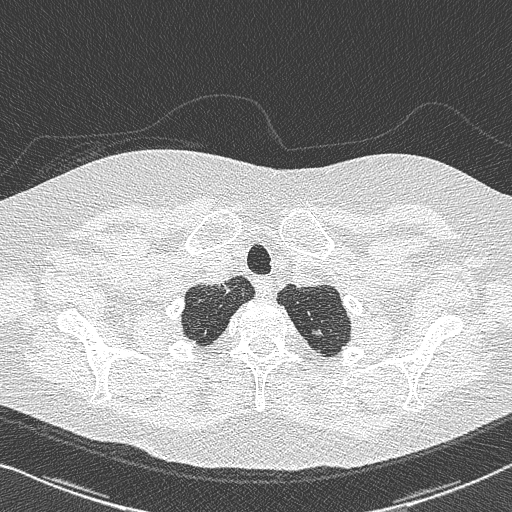
Axial chest CT slice 665 of 733 (counted from the lowest slice); tube voltage 120 kVp, convolution kernel B50f; slices 0.60 mm thick, image width 326 mm.
Pulmonary nodule outlined by three of the four readers; box left=311, top=329, right=325, bottom=336 (the union of the readers' outlines on this slice); median longest diameter on this slice 8.5 mm (readers' outlines 8.5–9.5 mm). Ratings, median across the readers with their spread, for the whole nodule: median texture 4/5 (readers ranged 3/5 (part-solid) to 5/5 (solid)); margin 3/5 at the median of three readers, spread 2/5 to 4/5; sphericity 3/5 (ovoid) at the median of three readers, spread 2/5 to 5/5 (round); calcification absent from all three readers; internal structure soft tissue from all three readers; subtlety 4/5 at the median of three readers, spread 4–5; median malignancy likelihood 4/5 (readers ranged 3–4). Scale key (1–5): texture non-solid→solid, margin indistinct→circumscribed, sphericity linear→round, subtlety extremely subtle→obvious, malignancy likelihood highly unlikely→highly suspicious of cancer. Box edges are in pixels from the top-left corner of the image.